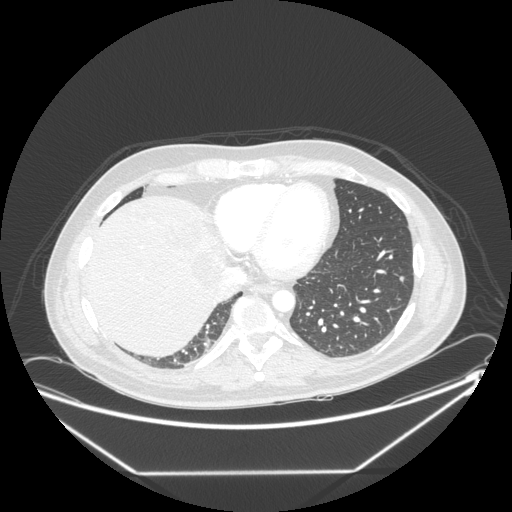
One axial slice (79 of 246, counting up from the lowest) of a chest CT acquired at 120 kVp with the STANDARD kernel; the image is 440 mm wide and the slice is 1.25 mm thick.
Pulmonary nodule at left=400, top=276, right=404, bottom=282 (box = that reader's outline on this slice), outlined by one of the four readers; longest diameter on this slice 5.8 mm. Ratings by that reader, for the whole nodule: texture 5/5 (solid); margin 5/5 (circumscribed); sphericity 5/5 (round); calcification absent; internal structure soft tissue; subtlety 1/5; malignancy likelihood 2/5. Scale key (1–5): texture non-solid→solid, margin indistinct→circumscribed, sphericity linear→round, subtlety extremely subtle→obvious, malignancy likelihood highly unlikely→highly suspicious of cancer. Box edges are in pixels from the top-left corner of the image.